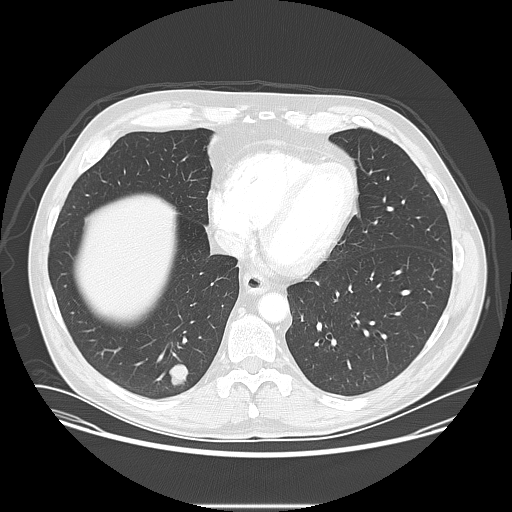
Axial slice 45 of 141 of a chest CT (slice 1 is the lowest), reconstructed with the LUNG kernel at 120 kVp; 2.50 mm slice thickness and 420 mm image width.
Pulmonary nodule at left=168, top=364, right=188, bottom=386 (box = the union of the readers' outlines on this slice), outlined by all four readers; median longest diameter on this slice 18.7 mm (readers' outlines 18.0–19.6 mm). Ratings, median across the readers with their spread, for the whole nodule: texture 5/5 (solid) from all four readers; median margin 5/5 (circumscribed) (readers ranged 4/5 to 5/5 (circumscribed)); sphericity 3.5/5 at the median of four readers, spread 3/5 (ovoid) to 4/5; calcification absent from all four readers; internal structure soft tissue, all four readers agreeing; subtlety 5/5 at the median of four readers, spread 4–5; median malignancy likelihood 4/5 (readers ranged 3–5). Scale key (1–5): texture non-solid→solid, margin indistinct→circumscribed, sphericity linear→round, subtlety extremely subtle→obvious, malignancy likelihood highly unlikely→highly suspicious of cancer. Box edges are in pixels from the top-left corner of the image.